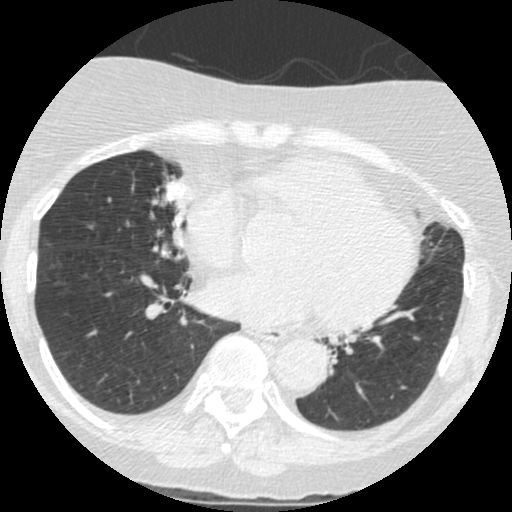
Chest CT, axial plane, 120 kVp, kernel STANDARD. Slice 162/426 from the bottom of the scan; thickness 1.25 mm; image width 280 mm.
Two pulmonary nodules on this slice, listed from the image's left to its right. (1) Pulmonary nodule at left=160, top=248, right=170, bottom=258 (box = that reader's outline on this slice), outlined by one of the four readers; longest diameter on this slice 6.1 mm. That reader's ratings, for the whole nodule: texture 5/5 (solid); margin 4/5; sphericity 4/5; calcification non-central calcification; internal structure soft tissue; subtlety 4/5; malignancy likelihood 2/5. (2) Pulmonary nodule at left=165, top=177, right=190, bottom=202 (box = the union of the readers' outlines on this slice), outlined by all four readers; the four outlines give a longest diameter on this slice between 12.3 and 14.9 mm. Ratings across the readers, for the whole nodule: texture from 4/5 to 5/5 (solid) across the four readers; margin from 2/5 to 5/5 (circumscribed) across the four readers; sphericity from 3/5 (ovoid) to 5/5 (round) across the four readers; calcification: absent (three), non-central calcification (one); internal structure soft tissue from all four readers; subtlety from 3/5 to 5/5 across the four readers; malignancy likelihood rated between 2 and 4 out of 5 by the four readers. Scale key (1–5): texture non-solid→solid, margin indistinct→circumscribed, sphericity linear→round, subtlety extremely subtle→obvious, malignancy likelihood highly unlikely→highly suspicious of cancer. Box edges are in pixels from the top-left corner of the image.